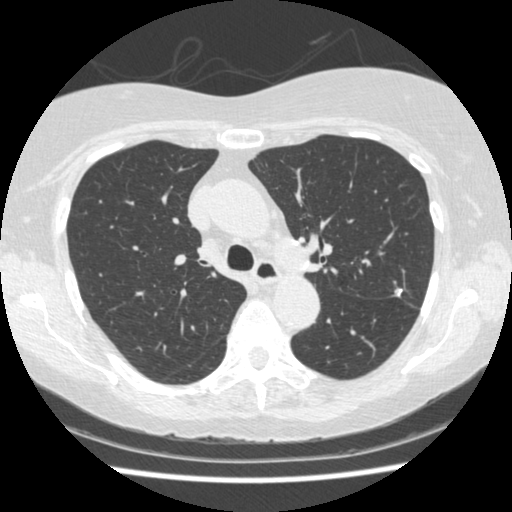
This is axial slice 296 of 458 (slice 1 is the lowest) of a chest CT; the image is 320 mm wide and the slice is 1.25 mm thick. Pulmonary nodule at left=395, top=288, right=403, bottom=297 (box = the union of the readers' outlines on this slice), outlined by all four readers; longest diameter on this slice 5.5 mm on average over the four outlines (4.5–6.6 mm). The readers' prevailing ratings and who disagreed, for the whole nodule: most readers (three of four) put texture at 5/5 (solid), others 4/5 (one); margin 5/5 (circumscribed) by three of four readers; the rest gave 4/5 (one); sphericity split among the readers: 3/5 (ovoid) (two), 4/5 (two); calcification solid calcification by two of four readers, central calcification (one), absent (one); internal structure soft tissue from all four readers; subtlety split among the readers: 4/5 (two), 5/5 (two); malignancy likelihood 1/5 by three of four readers; the rest gave 3/5 (one). Scale key (1–5): texture non-solid→solid, margin indistinct→circumscribed, sphericity linear→round, subtlety extremely subtle→obvious, malignancy likelihood highly unlikely→highly suspicious of cancer. Box edges are in pixels from the top-left corner of the image.
Tube voltage 120 kVp; convolution kernel STANDARD.